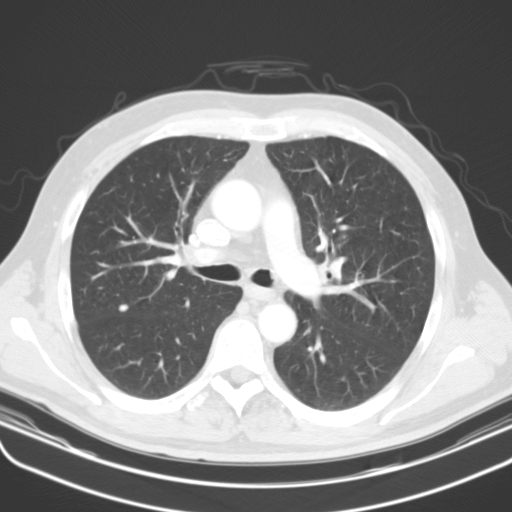
Axial slice 96 of 134 of a chest CT (slice 1 is the lowest), reconstructed with the B31s kernel at 130 kVp; 3.00 mm slice thickness and 366 mm image width.
Pulmonary nodule outlined by all four readers; box left=118, top=304, right=129, bottom=312 (the union of the readers' outlines on this slice); longest diameter on this slice 7.6 mm on average over the four outlines (7.0–8.4 mm). Ratings, by the readers' most common answer with dissent counted, for the whole nodule: texture 5/5 (solid) from all four readers; most readers (three of four) put margin at 5/5 (circumscribed), others 4/5 (one); sphericity 3/5 (ovoid) by three of four readers; the rest gave 4/5 (one); calcification absent by two of four readers, solid calcification (one), central calcification (one); internal structure soft tissue from all four readers; subtlety 5/5 by two of four readers; the rest gave 3/5 (one), 4/5 (one); malignancy likelihood split among the readers: 1/5 (two), 3/5 (two). Scale key (1–5): texture non-solid→solid, margin indistinct→circumscribed, sphericity linear→round, subtlety extremely subtle→obvious, malignancy likelihood highly unlikely→highly suspicious of cancer. Box edges are in pixels from the top-left corner of the image.